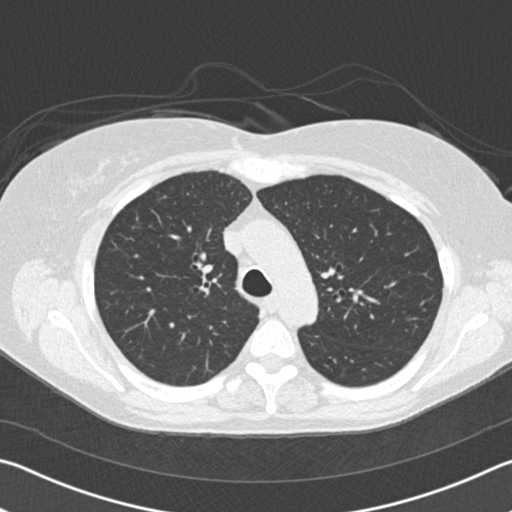
One axial slice (135 of 172, counting up from the lowest) of a chest CT acquired at 120 kVp with the B30f kernel; the image is 340 mm wide and the slice is 2.00 mm thick.
Pulmonary nodule at left=406, top=315, right=410, bottom=320 (box = the union of the readers' outlines on this slice), outlined by three of the four readers, two of them on this slice; median longest diameter on this slice 4.3 mm (readers' outlines 4.3 mm). Median ratings and the readers' spread, for the whole nodule: median texture 1/5 (non-solid) (readers ranged 1/5 (non-solid) to 4/5); median margin 2/5 (readers ranged 2/5 to 4/5); sphericity 5/5 (round) at the median of three readers, spread 3/5 (ovoid) to 5/5 (round); calcification absent from all three readers; internal structure soft tissue, all three readers agreeing; subtlety 2/5 at the median of three readers, spread 2–3; malignancy likelihood 3/5, all three readers agreeing. Scale key (1–5): texture non-solid→solid, margin indistinct→circumscribed, sphericity linear→round, subtlety extremely subtle→obvious, malignancy likelihood highly unlikely→highly suspicious of cancer. Box edges are in pixels from the top-left corner of the image.